Chest CT, axial plane, 120 kVp, kernel D. Slice 161/295 from the bottom of the scan; thickness 2.00 mm; image width 349 mm.
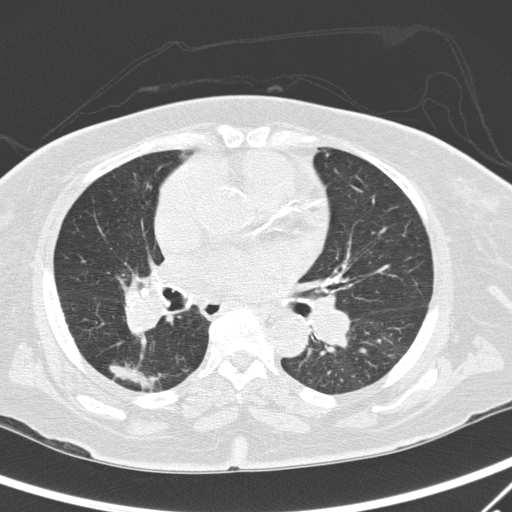
Pulmonary nodule outlined by one of the four readers; box left=108, top=359, right=172, bottom=392 (that reader's outline on this slice); longest diameter on this slice 44.3 mm. That reader's ratings, for the whole nodule: texture 4/5; margin 1/5 (indistinct); sphericity 3/5 (ovoid); calcification absent; internal structure soft tissue; subtlety 5/5; malignancy likelihood 5/5. Scale key (1–5): texture non-solid→solid, margin indistinct→circumscribed, sphericity linear→round, subtlety extremely subtle→obvious, malignancy likelihood highly unlikely→highly suspicious of cancer. Box edges are in pixels from the top-left corner of the image.